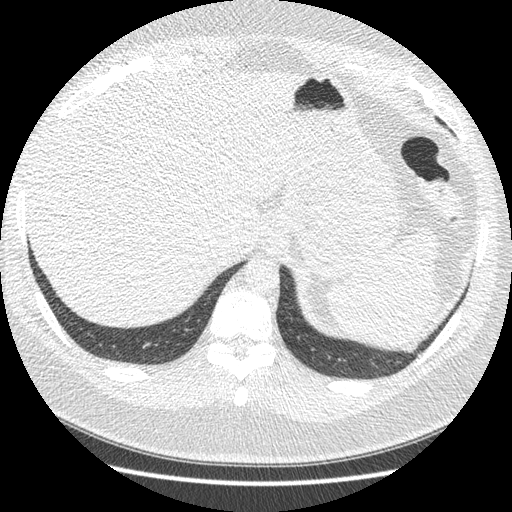
Axial chest CT slice 32 of 421 (counted from the lowest slice); 1.25 mm thick, image width 360 mm. Pulmonary nodule at left=400, top=345, right=417, bottom=352 (box = the one reader's outline on this slice), outlined four times (the source holds four more outlines, not used), one of them on this slice; longest diameter on this slice 12.5 mm. Ratings, by the readers' most common answer with dissent counted, for the whole nodule: most readers (three of four) put texture at 5/5 (solid), others 4/5 (one); most readers (three of four) put margin at 4/5, others 3/5 (one); sphericity 2/5 by two of four readers; the rest gave 3/5 (ovoid) (one), 4/5 (one); calcification absent from all four readers; internal structure soft tissue from all four readers; subtlety 5/5 by three of four readers; the rest gave 4/5 (one); malignancy likelihood split among the readers: 2/5 (one), 3/5 (one), 4/5 (one), 5/5 (one). Scale key (1–5): texture non-solid→solid, margin indistinct→circumscribed, sphericity linear→round, subtlety extremely subtle→obvious, malignancy likelihood highly unlikely→highly suspicious of cancer. Box edges are in pixels from the top-left corner of the image.
Scan settings: 120 kVp, STANDARD reconstruction kernel.